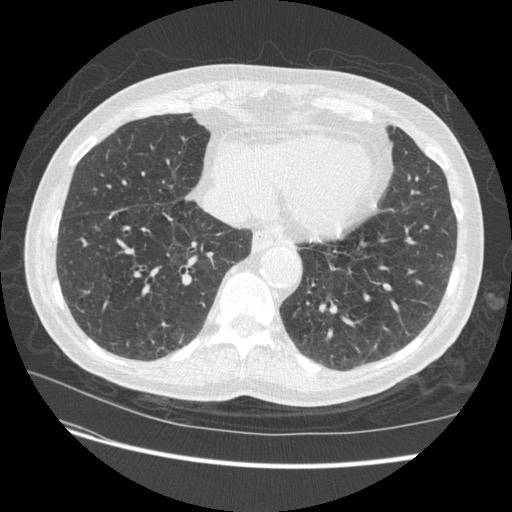
Axial chest CT slice 143 of 509 (counted from the lowest slice); tube voltage 120 kVp, convolution kernel STANDARD; slices 1.25 mm thick, image width 360 mm.
Pulmonary nodule, outlined by three of the four readers, two of them on this slice. Box on this slice left=109, top=213, right=113, bottom=219, the union of the readers' outlines on this slice; median longest diameter on this slice 3.3 mm (readers' outlines 3.1–3.5 mm). Ratings, median across the readers with their spread, for the whole nodule: texture 5/5 (solid) from all three readers; margin 5/5 (circumscribed) at the median of three readers, spread 4/5 to 5/5 (circumscribed); sphericity 3/5 (ovoid) at the median of three readers, spread 3/5 (ovoid) to 4/5; calcification solid calcification from all three readers; internal structure soft tissue from all three readers; subtlety 5/5 at the median of three readers, spread 4–5; malignancy likelihood 1/5, all three readers agreeing. Scale key (1–5): texture non-solid→solid, margin indistinct→circumscribed, sphericity linear→round, subtlety extremely subtle→obvious, malignancy likelihood highly unlikely→highly suspicious of cancer. Box edges are in pixels from the top-left corner of the image.